Axial chest CT slice 39 of 150 (counted from the lowest slice); tube voltage 120 kVp, convolution kernel STANDARD; slices 2.50 mm thick, image width 420 mm.
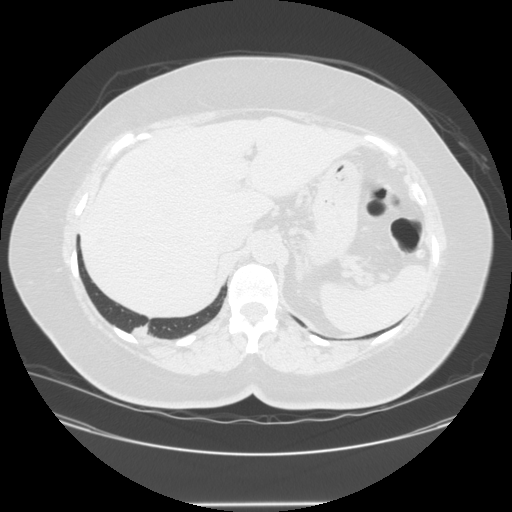
Pulmonary nodule outlined by three of the four readers, two of them on this slice; box left=130, top=324, right=148, bottom=335 (the union of the readers' outlines on this slice); median longest diameter on this slice 13.8 mm (readers' outlines 12.2–15.3 mm). Median ratings and the readers' spread, for the whole nodule: texture 5/5 (solid) from all three readers; median margin 4/5 (readers ranged 2/5 to 4/5); sphericity 4/5 at the median of three readers, spread 3/5 (ovoid) to 5/5 (round); calcification absent, all three readers agreeing; internal structure soft tissue from all three readers; subtlety 5/5 from all three readers; malignancy likelihood 5/5, all three readers agreeing. Scale key (1–5): texture non-solid→solid, margin indistinct→circumscribed, sphericity linear→round, subtlety extremely subtle→obvious, malignancy likelihood highly unlikely→highly suspicious of cancer. Box edges are in pixels from the top-left corner of the image.